Chest CT, axial plane, 120 kVp, kernel B. Slice 301/335 from the bottom of the scan; thickness 2.00 mm; image width 319 mm.
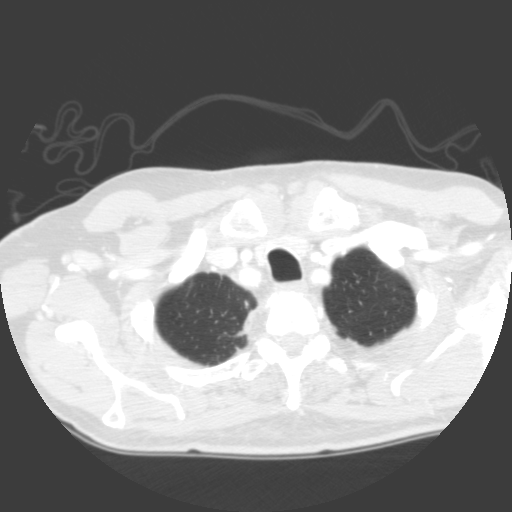
Pulmonary nodule at left=244, top=300, right=250, bottom=309 (box = that reader's outline on this slice), outlined by one of the four readers; longest diameter on this slice 6.4 mm. Ratings by that reader, for the whole nodule: texture 4/5; margin 3/5; sphericity 4/5; calcification absent; internal structure soft tissue; subtlety 2/5; malignancy likelihood 1/5. Scale key (1–5): texture non-solid→solid, margin indistinct→circumscribed, sphericity linear→round, subtlety extremely subtle→obvious, malignancy likelihood highly unlikely→highly suspicious of cancer. Box edges are in pixels from the top-left corner of the image.